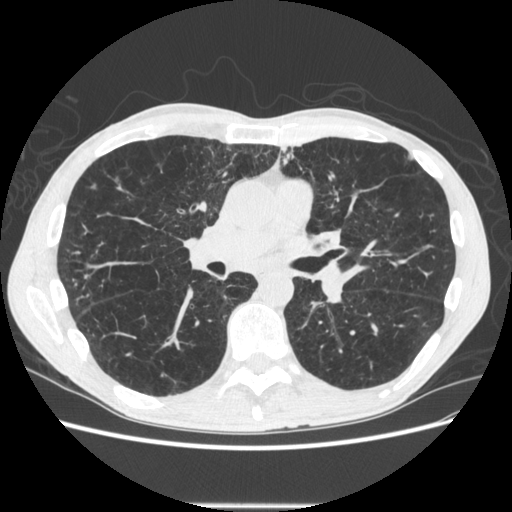
Axial slice 335 of 605 of a chest CT (slice 1 is the lowest), reconstructed with the STANDARD kernel at 120 kVp; 1.25 mm slice thickness and 360 mm image width.
Pulmonary nodule outlined by all four readers; box left=407, top=152, right=414, bottom=160 (the union of the readers' outlines on this slice); the four outlines give a longest diameter on this slice between 2.5 and 6.6 mm. Ratings across the readers, for the whole nodule: texture 5/5 (solid) from all four readers; margin from 4/5 to 5/5 (circumscribed) across the four readers; sphericity from 3/5 (ovoid) to 5/5 (round) across the four readers; calcification absent, all four readers agreeing; internal structure soft tissue, all four readers agreeing; subtlety 4/5, all four readers agreeing; malignancy likelihood 1–3/5 (the readers disagree). Scale key (1–5): texture non-solid→solid, margin indistinct→circumscribed, sphericity linear→round, subtlety extremely subtle→obvious, malignancy likelihood highly unlikely→highly suspicious of cancer. Box edges are in pixels from the top-left corner of the image.